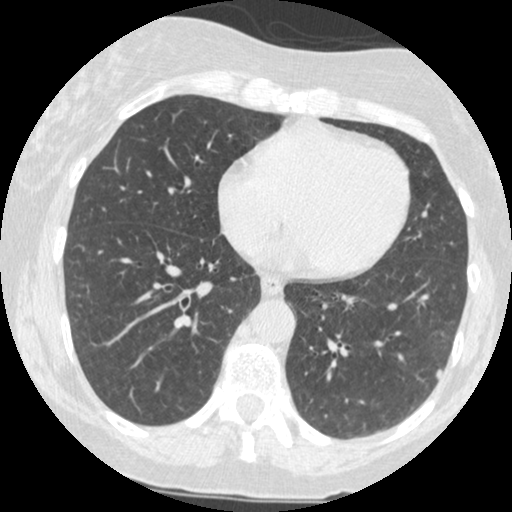
Slice 174/484 of a chest CT, counting up from the lowest; image width 300 mm, slice thickness 1.25 mm. Pulmonary nodule, outlined by three of the four readers. Box on this slice left=436, top=370, right=442, bottom=380, the union of the readers' outlines on this slice; longest diameter on this slice 5.9 mm on average over the three outlines (5.0–6.3 mm). The readers' prevailing ratings and who disagreed, for the whole nodule: texture 5/5 (solid), all three readers agreeing; most readers (two of three) put margin at 5/5 (circumscribed), others 4/5 (one); sphericity 4/5 by two of three readers; the rest gave 3/5 (ovoid) (one); calcification absent from all three readers; internal structure soft tissue, all three readers agreeing; subtlety 4/5 by two of three readers; the rest gave 3/5 (one); malignancy likelihood 3/5 by two of three readers; the rest gave 1/5 (one). Scale key (1–5): texture non-solid→solid, margin indistinct→circumscribed, sphericity linear→round, subtlety extremely subtle→obvious, malignancy likelihood highly unlikely→highly suspicious of cancer. Box edges are in pixels from the top-left corner of the image.
Tube voltage 120 kVp; convolution kernel STANDARD.